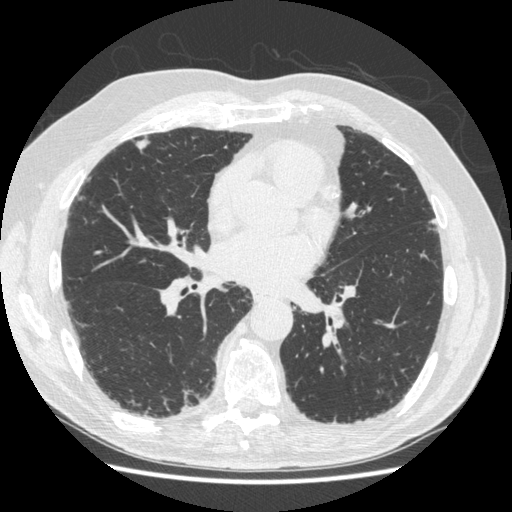
Chest CT, axial plane, 120 kVp, kernel STANDARD. Slice 237/497 from the bottom of the scan; thickness 1.25 mm; image width 360 mm.
Pulmonary nodule outlined by all four readers; box left=135, top=137, right=151, bottom=153 (the union of the readers' outlines on this slice); the four outlines give a longest diameter on this slice between 10.5 and 12.6 mm. Ratings across the readers, for the whole nodule: texture from 1/5 (non-solid) to 5/5 (solid) across the four readers; margin from 2/5 to 4/5 across the four readers; sphericity from 3/5 (ovoid) to 5/5 (round) across the four readers; calcification absent from all four readers; internal structure soft tissue from all four readers; subtlety rated between 1 and 5 out of 5 by the four readers; malignancy likelihood 2–4/5 (the readers disagree). Scale key (1–5): texture non-solid→solid, margin indistinct→circumscribed, sphericity linear→round, subtlety extremely subtle→obvious, malignancy likelihood highly unlikely→highly suspicious of cancer. Box edges are in pixels from the top-left corner of the image.